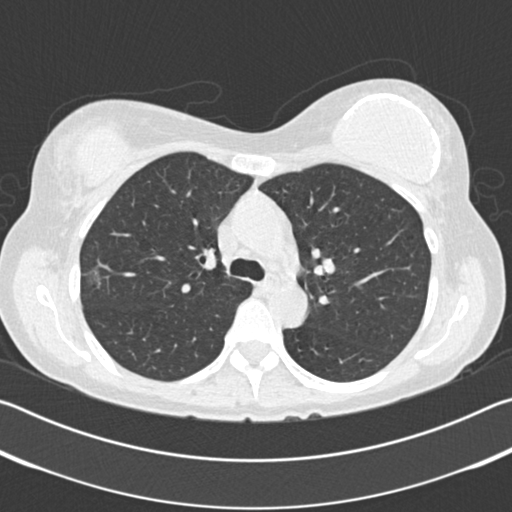
Axial chest CT slice 126 of 183 (counted from the lowest slice); tube voltage 120 kVp, convolution kernel B30f; slices 2.00 mm thick, image width 340 mm.
Pulmonary nodule, outlined by three of the four readers, one of them on this slice. Box on this slice left=92, top=266, right=99, bottom=286, the one reader's outline on this slice; longest diameter on this slice 13.5 mm. Median ratings and the readers' spread, for the whole nodule: median texture 4/5 (readers ranged 3/5 (part-solid) to 5/5 (solid)); median margin 3/5 (readers ranged 2/5 to 5/5 (circumscribed)); sphericity 5/5 (round) at the median of three readers, spread 4/5 to 5/5 (round); calcification: absent (two), solid calcification (one); internal structure soft tissue from all three readers; median subtlety 5/5 (readers ranged 2–5); malignancy likelihood 3/5 at the median of three readers, spread 1–5. Scale key (1–5): texture non-solid→solid, margin indistinct→circumscribed, sphericity linear→round, subtlety extremely subtle→obvious, malignancy likelihood highly unlikely→highly suspicious of cancer. Box edges are in pixels from the top-left corner of the image.